Chest CT, axial plane, 120 kVp, kernel STANDARD. Slice 71/133 from the bottom of the scan; thickness 2.50 mm; image width 320 mm.
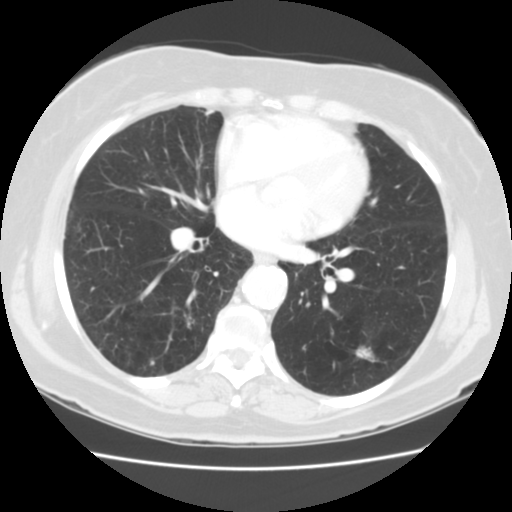
Pulmonary nodule at left=355, top=344, right=375, bottom=362 (box = that reader's outline on this slice), outlined by one of the four readers; longest diameter on this slice 14.6 mm. That reader's ratings, for the whole nodule: texture 1/5 (non-solid); margin 2/5; sphericity 5/5 (round); calcification absent; internal structure soft tissue; subtlety 1/5; malignancy likelihood 2/5. Scale key (1–5): texture non-solid→solid, margin indistinct→circumscribed, sphericity linear→round, subtlety extremely subtle→obvious, malignancy likelihood highly unlikely→highly suspicious of cancer. Box edges are in pixels from the top-left corner of the image.